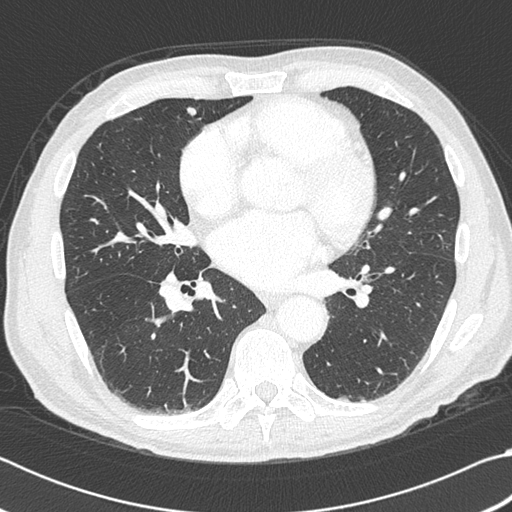
Chest CT, axial plane, 120 kVp, kernel B45f. Slice 198/383 from the bottom of the scan; thickness 1.00 mm; image width 340 mm.
Pulmonary nodule, outlined by all four readers. Box on this slice left=186, top=106, right=197, bottom=117, the union of the readers' outlines on this slice; longest diameter on this slice 7.5 mm on average over the four outlines (7.2–8.1 mm). Ratings, by the readers' most common answer with dissent counted, for the whole nodule: texture 5/5 (solid), all four readers agreeing; margin 5/5 (circumscribed) from all four readers; sphericity 5/5 (round) by two of four readers; the rest gave 3/5 (ovoid) (one), 4/5 (one); calcification absent by three of four readers, solid calcification (one); internal structure soft tissue, all four readers agreeing; subtlety split among the readers: 4/5 (two), 5/5 (two); malignancy likelihood split among the readers: 1/5 (one), 2/5 (one), 3/5 (one), 4/5 (one). Scale key (1–5): texture non-solid→solid, margin indistinct→circumscribed, sphericity linear→round, subtlety extremely subtle→obvious, malignancy likelihood highly unlikely→highly suspicious of cancer. Box edges are in pixels from the top-left corner of the image.